Chest CT, axial plane, 130 kVp, kernel B31s. Slice 109/134 from the bottom of the scan; thickness 3.00 mm; image width 366 mm.
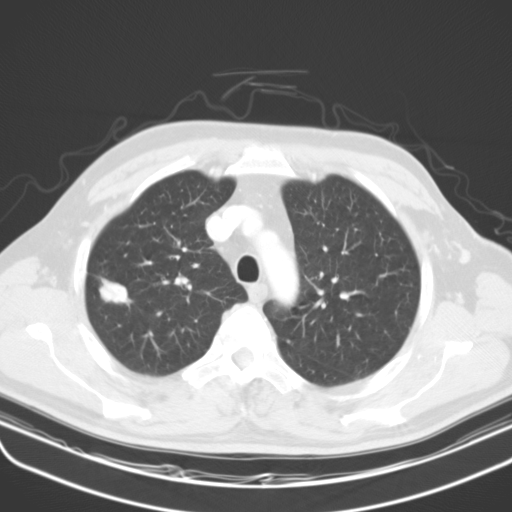
Pulmonary nodule at left=98, top=277, right=134, bottom=308 (box = the union of the readers' outlines on this slice), outlined by all four readers; longest diameter on this slice 29.2 mm on average over the four outlines (28.3–30.8 mm). The readers' prevailing ratings and who disagreed, for the whole nodule: texture split among the readers: 4/5 (two), 5/5 (solid) (two); margin 3/5 by two of four readers; the rest gave 4/5 (one), 5/5 (circumscribed) (one); most readers (three of four) put sphericity at 3/5 (ovoid), others 4/5 (one); calcification absent by three of four readers, central calcification (one); internal structure soft tissue from all four readers; subtlety 5/5 from all four readers; malignancy likelihood 3/5 by two of four readers; the rest gave 1/5 (one), 5/5 (one). Scale key (1–5): texture non-solid→solid, margin indistinct→circumscribed, sphericity linear→round, subtlety extremely subtle→obvious, malignancy likelihood highly unlikely→highly suspicious of cancer. Box edges are in pixels from the top-left corner of the image.